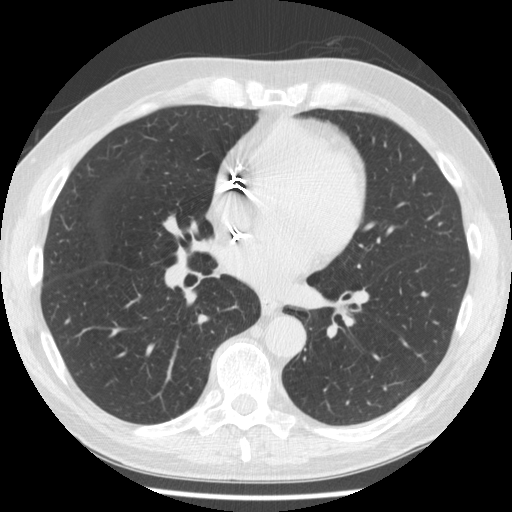
Axial chest CT slice 88 of 179 (counted from the lowest slice); 2.50 mm thick, image width 350 mm. This slice carries no reader outline of a nodule 3 mm or larger.
Scan settings: 120 kVp, STANDARD reconstruction kernel.